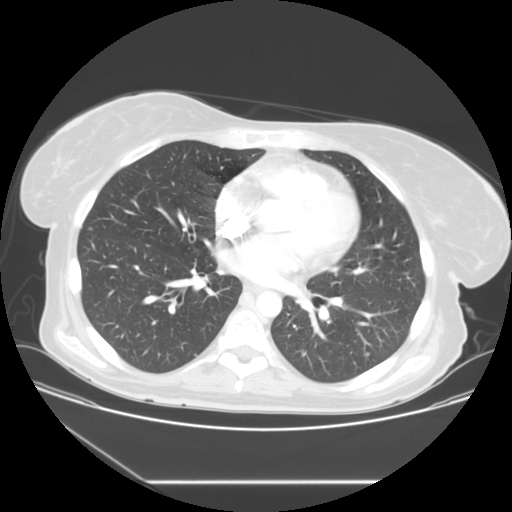
Chest CT, axial plane, 120 kVp, kernel STANDARD. Slice 64/117 from the bottom of the scan; thickness 2.50 mm; image width 400 mm.
Pulmonary nodule at left=87, top=227, right=93, bottom=230 (box = the union of the readers' outlines on this slice), outlined by three of the four readers; median longest diameter on this slice 3.5 mm (readers' outlines 3.5–4.6 mm). Ratings, median across the readers with their spread, for the whole nodule: texture 5/5 (solid), all three readers agreeing; median margin 5/5 (circumscribed) (readers ranged 4/5 to 5/5 (circumscribed)); median sphericity 3/5 (ovoid) (readers ranged 3/5 (ovoid) to 5/5 (round)); calcification absent from all three readers; internal structure soft tissue, all three readers agreeing; subtlety 3/5 at the median of three readers, spread 2–4; malignancy likelihood 2/5, all three readers agreeing. Scale key (1–5): texture non-solid→solid, margin indistinct→circumscribed, sphericity linear→round, subtlety extremely subtle→obvious, malignancy likelihood highly unlikely→highly suspicious of cancer. Box edges are in pixels from the top-left corner of the image.